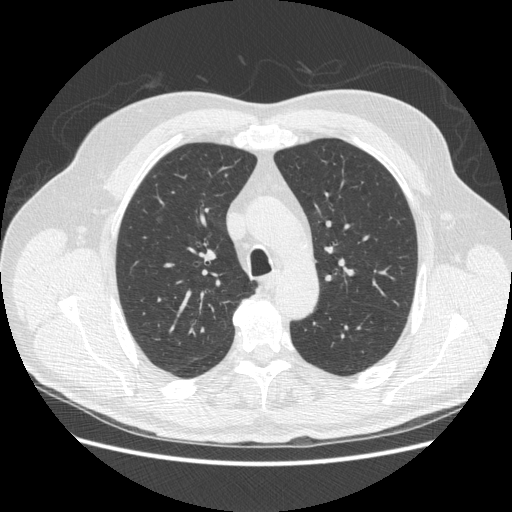
Axial slice 359 of 503 of a chest CT (slice 1 is the lowest), reconstructed with the STANDARD kernel at 120 kVp; 1.25 mm slice thickness and 380 mm image width.
Pulmonary nodule outlined by all four readers; box left=154, top=215, right=163, bottom=224 (the union of the readers' outlines on this slice); longest diameter on this slice 6.0 mm on average over the four outlines (4.0–7.6 mm). The readers' prevailing ratings and who disagreed, for the whole nodule: most readers (three of four) put texture at 1/5 (non-solid), others 3/5 (part-solid) (one); margin split among the readers: 2/5 (one), 3/5 (one), 4/5 (one), 5/5 (circumscribed) (one); sphericity split among the readers: 4/5 (two), 5/5 (round) (two); calcification absent, all four readers agreeing; internal structure soft tissue, all four readers agreeing; subtlety 1/5 by two of four readers; the rest gave 2/5 (one), 5/5 (one); malignancy likelihood split among the readers: 2/5 (two), 4/5 (two). Scale key (1–5): texture non-solid→solid, margin indistinct→circumscribed, sphericity linear→round, subtlety extremely subtle→obvious, malignancy likelihood highly unlikely→highly suspicious of cancer. Box edges are in pixels from the top-left corner of the image.